Axial slice 34 of 106 of a chest CT (slice 1 is the lowest), reconstructed with the B31f kernel at 120 kVp; 3.00 mm slice thickness and 361 mm image width.
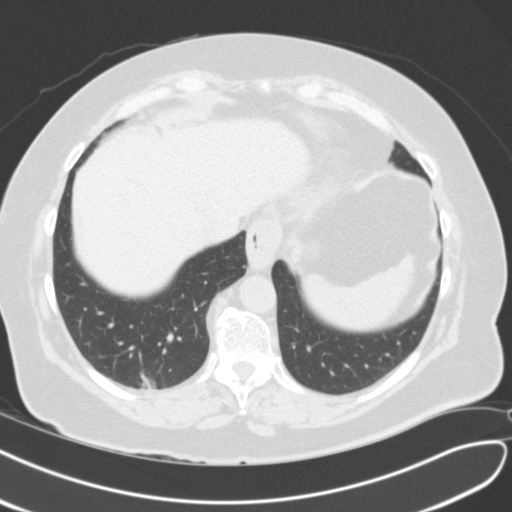
Pulmonary nodule outlined by all four readers; box left=140, top=373, right=156, bottom=389 (the union of the readers' outlines on this slice); longest diameter on this slice 3.5–15.0 mm across the four outlines. Ratings across the readers, for the whole nodule: texture from 4/5 to 5/5 (solid) across the four readers; margin from 3/5 to 5/5 (circumscribed) across the four readers; sphericity from 4/5 to 5/5 (round) across the four readers; calcification absent from all four readers; internal structure: soft tissue (three), air (one); subtlety rated between 4 and 5 out of 5 by the four readers; malignancy likelihood from 1/5 to 5/5 across the four readers. Scale key (1–5): texture non-solid→solid, margin indistinct→circumscribed, sphericity linear→round, subtlety extremely subtle→obvious, malignancy likelihood highly unlikely→highly suspicious of cancer. Box edges are in pixels from the top-left corner of the image.